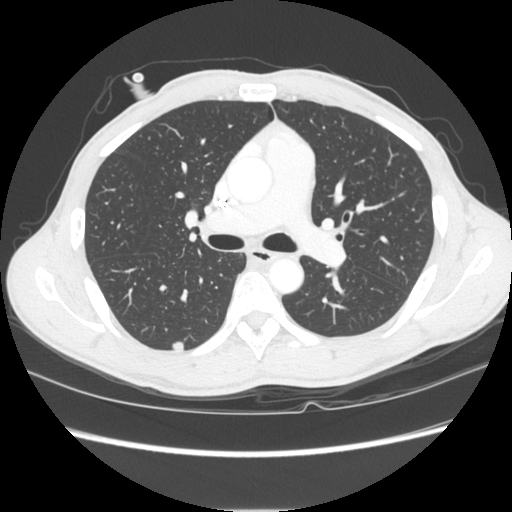
Chest CT, axial plane, 120 kVp, kernel STANDARD. Slice 158/261 from the bottom of the scan; thickness 1.25 mm; image width 350 mm.
Pulmonary nodule, outlined by all four readers. Box on this slice left=171, top=341, right=184, bottom=351, the union of the readers' outlines on this slice; longest diameter on this slice 9.0 mm on average over the four outlines (8.3–10.4 mm). Ratings, by the readers' most common answer with dissent counted, for the whole nodule: texture 5/5 (solid) from all four readers; most readers (three of four) put margin at 5/5 (circumscribed), others 4/5 (one); sphericity 4/5 by two of four readers; the rest gave 3/5 (ovoid) (one), 5/5 (round) (one); calcification absent from all four readers; internal structure soft tissue, all four readers agreeing; subtlety 5/5 by two of four readers; the rest gave 3/5 (one), 4/5 (one); malignancy likelihood split among the readers: 2/5 (one), 3/5 (one), 4/5 (one), 5/5 (one). Scale key (1–5): texture non-solid→solid, margin indistinct→circumscribed, sphericity linear→round, subtlety extremely subtle→obvious, malignancy likelihood highly unlikely→highly suspicious of cancer. Box edges are in pixels from the top-left corner of the image.